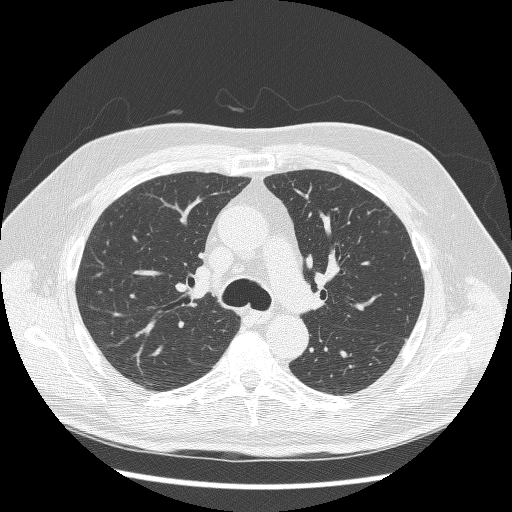
This is axial slice 181 of 261 (slice 1 is the lowest) of a chest CT; the image is 360 mm wide and the slice is 1.25 mm thick. No nodule 3 mm or larger was outlined here by any reader.
Scan settings: 120 kVp, BONE reconstruction kernel.